Chest CT, axial plane, 120 kVp, kernel STANDARD. Slice 110/238 from the bottom of the scan; thickness 1.25 mm; image width 340 mm.
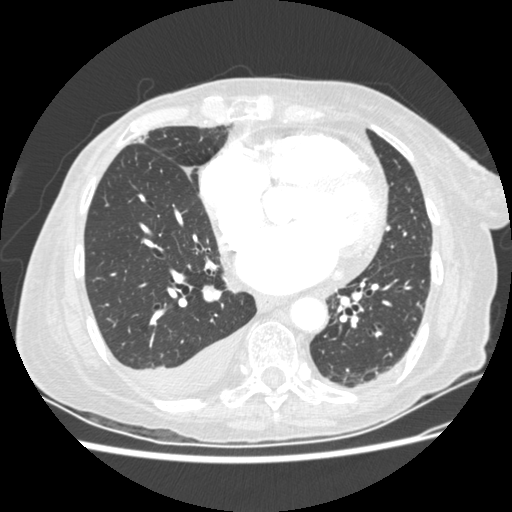
This slice carries no reader outline of a nodule 3 mm or larger.